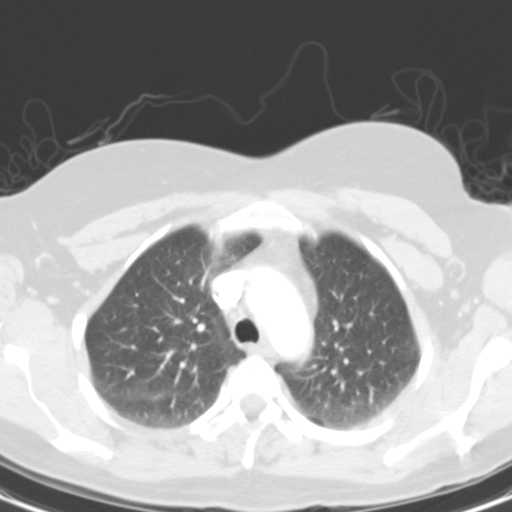
Chest CT, axial plane, 130 kVp, kernel B31s. Slice 74/94 from the bottom of the scan; thickness 3.00 mm; image width 292 mm.
This slice carries no reader outline of a nodule 3 mm or larger.